One axial slice (93 of 125, counting up from the lowest) of a chest CT acquired at 135 kVp with the FC01 kernel; the image is 369 mm wide and the slice is 3.00 mm thick.
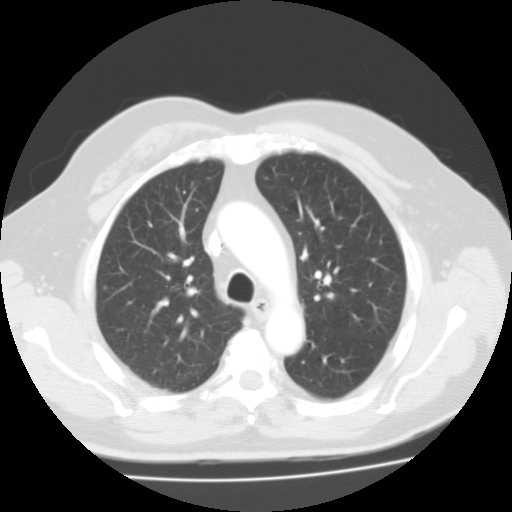
Pulmonary nodule outlined by two of the four readers; box left=103, top=285, right=107, bottom=290 (the union of the readers' outlines on this slice); median longest diameter on this slice 3.7 mm (readers' outlines 3.2–4.2 mm). Median ratings and the readers' spread, for the whole nodule: median texture 4.5/5 (readers ranged 4/5 to 5/5 (solid)); margin 4.5/5 at the median of two readers, spread 4/5 to 5/5 (circumscribed); median sphericity 4/5 (readers ranged 3/5 (ovoid) to 5/5 (round)); calcification absent from both readers; internal structure soft tissue from both readers; subtlety 4/5 at the median of two readers, spread 3–5; malignancy likelihood 3/5 from both readers. Scale key (1–5): texture non-solid→solid, margin indistinct→circumscribed, sphericity linear→round, subtlety extremely subtle→obvious, malignancy likelihood highly unlikely→highly suspicious of cancer. Box edges are in pixels from the top-left corner of the image.